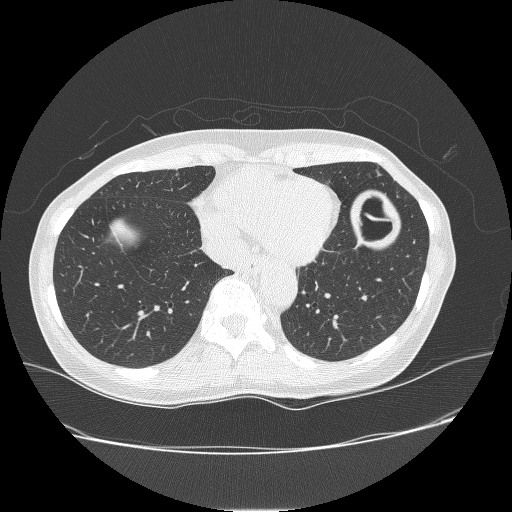
This is axial slice 88 of 238 (slice 1 is the lowest) of a chest CT; the image is 360 mm wide and the slice is 1.25 mm thick. Pulmonary nodule at left=175, top=172, right=179, bottom=176 (box = that reader's outline on this slice), outlined by one of the four readers; longest diameter on this slice 4.0 mm. Ratings by that reader, for the whole nodule: texture 3/5 (part-solid); margin 1/5 (indistinct); sphericity 4/5; calcification absent; internal structure soft tissue; subtlety 4/5; malignancy likelihood 4/5. Scale key (1–5): texture non-solid→solid, margin indistinct→circumscribed, sphericity linear→round, subtlety extremely subtle→obvious, malignancy likelihood highly unlikely→highly suspicious of cancer. Box edges are in pixels from the top-left corner of the image.
Tube voltage 120 kVp; convolution kernel BONE.